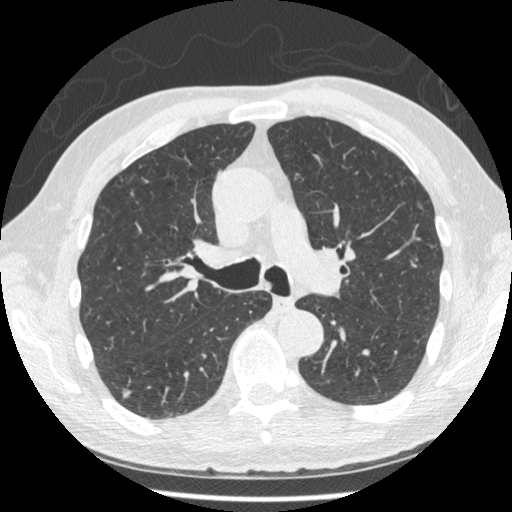
Axial chest CT slice 299 of 481 (counted from the lowest slice); tube voltage 120 kVp, convolution kernel STANDARD; slices 1.25 mm thick, image width 340 mm.
Pulmonary nodule at left=120, top=389, right=131, bottom=400 (box = that reader's outline on this slice), outlined by one of the four readers; longest diameter on this slice 8.0 mm. Ratings by that reader, for the whole nodule: texture 5/5 (solid); margin 5/5 (circumscribed); sphericity 3/5 (ovoid); calcification absent; internal structure soft tissue; subtlety 4/5; malignancy likelihood 3/5. Scale key (1–5): texture non-solid→solid, margin indistinct→circumscribed, sphericity linear→round, subtlety extremely subtle→obvious, malignancy likelihood highly unlikely→highly suspicious of cancer. Box edges are in pixels from the top-left corner of the image.